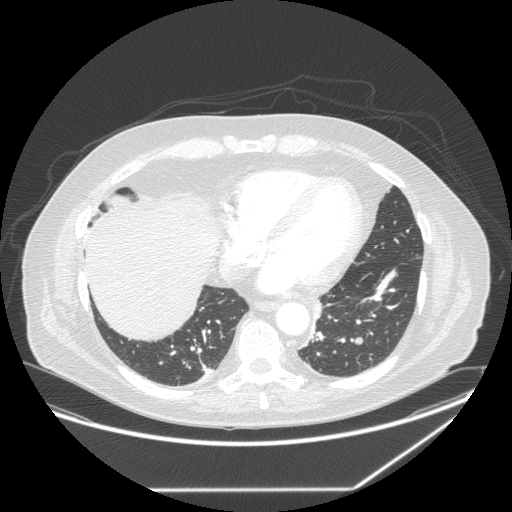
Slice 98/258 of a chest CT, counting up from the lowest; image width 440 mm, slice thickness 1.25 mm. Pulmonary nodule, outlined by all four readers. Box on this slice left=350, top=337, right=363, bottom=345, the union of the readers' outlines on this slice; longest diameter on this slice 8.9 mm on average over the four outlines (6.7–11.7 mm). Ratings, by the readers' most common answer with dissent counted, for the whole nodule: texture 5/5 (solid) from all four readers; margin split among the readers: 4/5 (two), 5/5 (circumscribed) (two); sphericity 5/5 (round) by three of four readers; the rest gave 4/5 (one); calcification absent from all four readers; internal structure soft tissue, all four readers agreeing; subtlety 4/5 by three of four readers; the rest gave 3/5 (one); malignancy likelihood 4/5 by two of four readers; the rest gave 2/5 (one), 3/5 (one). Scale key (1–5): texture non-solid→solid, margin indistinct→circumscribed, sphericity linear→round, subtlety extremely subtle→obvious, malignancy likelihood highly unlikely→highly suspicious of cancer. Box edges are in pixels from the top-left corner of the image.
Scan settings: 120 kVp, STANDARD reconstruction kernel.